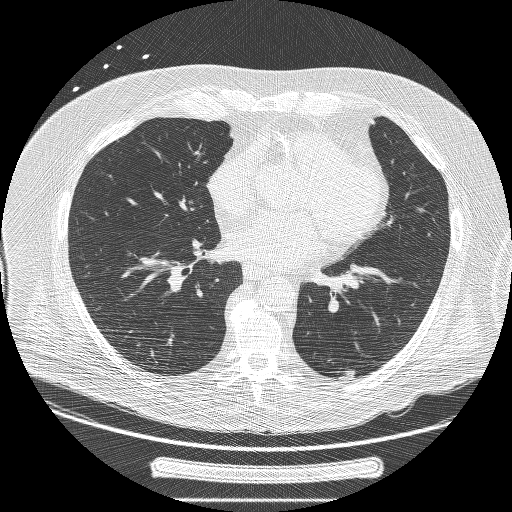
One axial slice (99 of 239, counting up from the lowest) of a chest CT acquired at 120 kVp with the BONE kernel; the image is 407 mm wide and the slice is 1.25 mm thick.
Pulmonary nodule, outlined by two of the four readers. Box on this slice left=344, top=369, right=355, bottom=380, the union of the readers' outlines on this slice; median longest diameter on this slice 9.2 mm (readers' outlines 8.3–10.1 mm). Median ratings and the readers' spread, for the whole nodule: texture 5/5 (solid) from both readers; median margin 3.5/5 (readers ranged 3/5 to 4/5); sphericity 2/5 at the median of two readers, spread 1/5 (linear) to 3/5 (ovoid); calcification absent, both readers agreeing; internal structure soft tissue, both readers agreeing; subtlety 4/5, both readers agreeing; malignancy likelihood 4/5 from both readers. Scale key (1–5): texture non-solid→solid, margin indistinct→circumscribed, sphericity linear→round, subtlety extremely subtle→obvious, malignancy likelihood highly unlikely→highly suspicious of cancer. Box edges are in pixels from the top-left corner of the image.